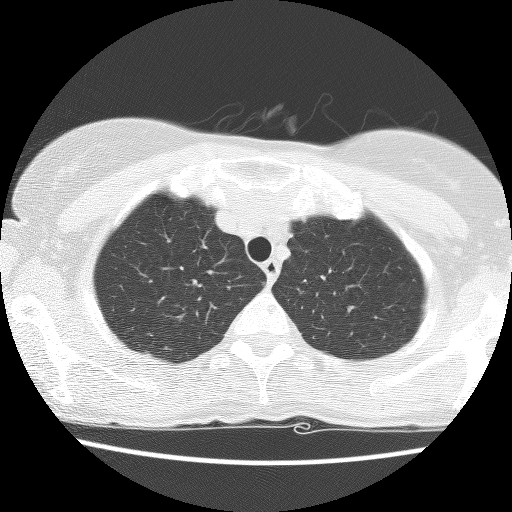
One axial slice (106 of 130, counting up from the lowest) of a chest CT acquired at 140 kVp with the BONE kernel; the image is 305 mm wide and the slice is 2.50 mm thick.
Pulmonary nodule at left=192, top=280, right=195, bottom=284 (box = the one reader's outline on this slice), outlined by all four readers, one of them on this slice; longest diameter on this slice 3.0 mm. Ratings across the readers, for the whole nodule: texture 5/5 (solid), all four readers agreeing; margin 5/5 (circumscribed), all four readers agreeing; sphericity from 4/5 to 5/5 (round) across the four readers; calcification absent from all four readers; internal structure soft tissue from all four readers; subtlety from 3/5 to 5/5 across the four readers; malignancy likelihood from 1/5 to 4/5 across the four readers. Scale key (1–5): texture non-solid→solid, margin indistinct→circumscribed, sphericity linear→round, subtlety extremely subtle→obvious, malignancy likelihood highly unlikely→highly suspicious of cancer. Box edges are in pixels from the top-left corner of the image.